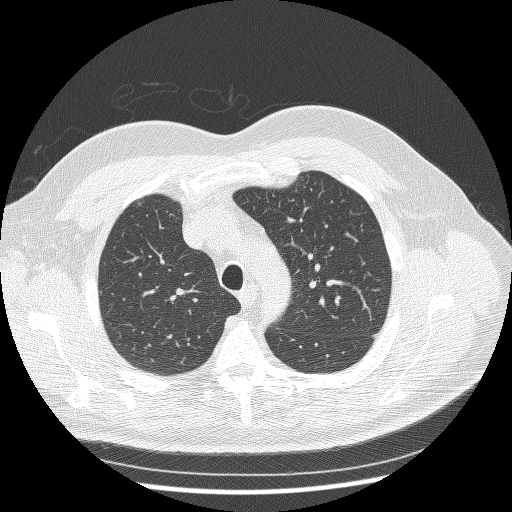
Slice 201/250 of a chest CT, counting up from the lowest; image width 369 mm, slice thickness 1.25 mm. Pulmonary nodule outlined by three of the four readers; box left=135, top=200, right=144, bottom=208 (the union of the readers' outlines on this slice); the three outlines give a longest diameter on this slice between 5.2 and 7.4 mm. The readers' ratings, as ranges where they differ, for the whole nodule: texture 1/5 (non-solid), all three readers agreeing; margin from 1/5 (indistinct) to 2/5 across the three readers; sphericity from 2/5 to 3/5 (ovoid) across the three readers; calcification absent from all three readers; internal structure soft tissue from all three readers; subtlety from 1/5 to 3/5 across the three readers; malignancy likelihood rated between 3 and 4 out of 5 by the three readers. Scale key (1–5): texture non-solid→solid, margin indistinct→circumscribed, sphericity linear→round, subtlety extremely subtle→obvious, malignancy likelihood highly unlikely→highly suspicious of cancer. Box edges are in pixels from the top-left corner of the image.
Acquired at 120 kVp and reconstructed with the BONE kernel.